Axial slice 355 of 426 of a chest CT (slice 1 is the lowest), reconstructed with the STANDARD kernel at 120 kVp; 1.25 mm slice thickness and 380 mm image width.
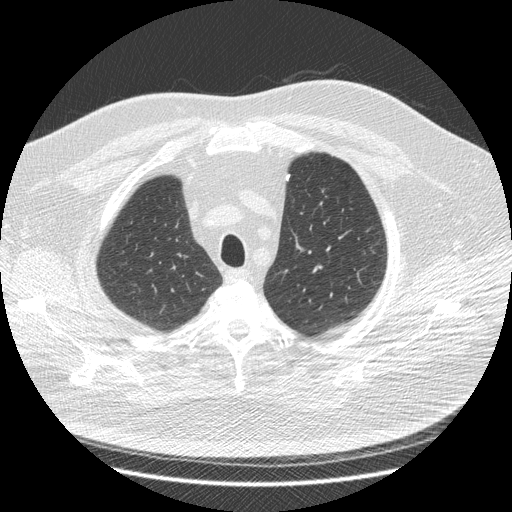
Pulmonary nodule outlined by three of the four readers; box left=285, top=174, right=290, bottom=182 (the union of the readers' outlines on this slice); median longest diameter on this slice 6.0 mm (readers' outlines 5.0–6.1 mm). Median ratings and the readers' spread, for the whole nodule: texture 5/5 (solid) from all three readers; margin 5/5 (circumscribed) from all three readers; median sphericity 4/5 (readers ranged 2/5 to 4/5); calcification solid calcification from all three readers; internal structure soft tissue from all three readers; subtlety 5/5 at the median of three readers, spread 4–5; malignancy likelihood 1/5, all three readers agreeing. Scale key (1–5): texture non-solid→solid, margin indistinct→circumscribed, sphericity linear→round, subtlety extremely subtle→obvious, malignancy likelihood highly unlikely→highly suspicious of cancer. Box edges are in pixels from the top-left corner of the image.